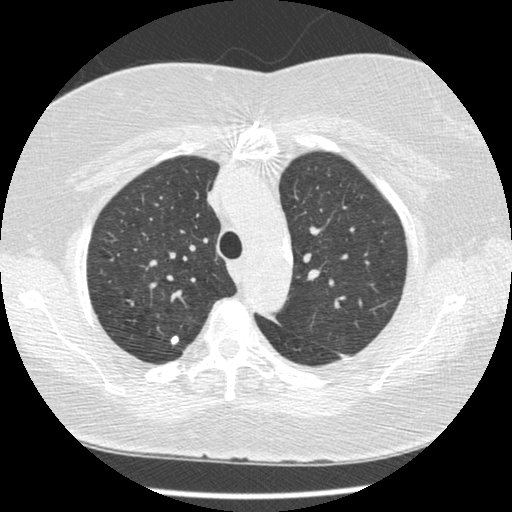
Chest CT, axial plane, 120 kVp, kernel STANDARD. Slice 271/375 from the bottom of the scan; thickness 1.25 mm; image width 320 mm.
Pulmonary nodule, outlined by two of the four readers. Box on this slice left=170, top=335, right=179, bottom=345, the union of the readers' outlines on this slice; longest diameter on this slice 6.3 mm on average over the two outlines (5.3–7.3 mm). The readers' prevailing ratings and who disagreed, for the whole nodule: texture 5/5 (solid), both readers agreeing; margin 5/5 (circumscribed) from both readers; sphericity split among the readers: 3/5 (ovoid) (one), 4/5 (one); calcification split among the readers: solid calcification (one), absent (one); internal structure soft tissue, both readers agreeing; subtlety split among the readers: 4/5 (one), 5/5 (one); malignancy likelihood split among the readers: 1/5 (one), 3/5 (one). Scale key (1–5): texture non-solid→solid, margin indistinct→circumscribed, sphericity linear→round, subtlety extremely subtle→obvious, malignancy likelihood highly unlikely→highly suspicious of cancer. Box edges are in pixels from the top-left corner of the image.